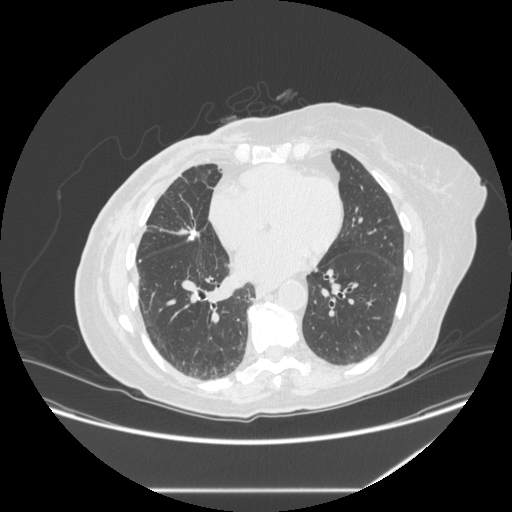
Axial slice 136 of 281 of a chest CT (slice 1 is the lowest), reconstructed with the STANDARD kernel at 120 kVp; 1.25 mm slice thickness and 418 mm image width.
Pulmonary nodule outlined by all four readers, one of them on this slice; box left=250, top=297, right=255, bottom=300 (the one reader's outline on this slice); longest diameter on this slice 4.4 mm. The readers' ratings, as ranges where they differ, for the whole nodule: texture 5/5 (solid) from all four readers; margin 5/5 (circumscribed), all four readers agreeing; sphericity from 3/5 (ovoid) to 5/5 (round) across the four readers; calcification: solid calcification (two), absent (one), central calcification (one); internal structure soft tissue from all four readers; subtlety 2–5/5 (the readers disagree); malignancy likelihood rated between 1 and 2 out of 5 by the four readers. Scale key (1–5): texture non-solid→solid, margin indistinct→circumscribed, sphericity linear→round, subtlety extremely subtle→obvious, malignancy likelihood highly unlikely→highly suspicious of cancer. Box edges are in pixels from the top-left corner of the image.